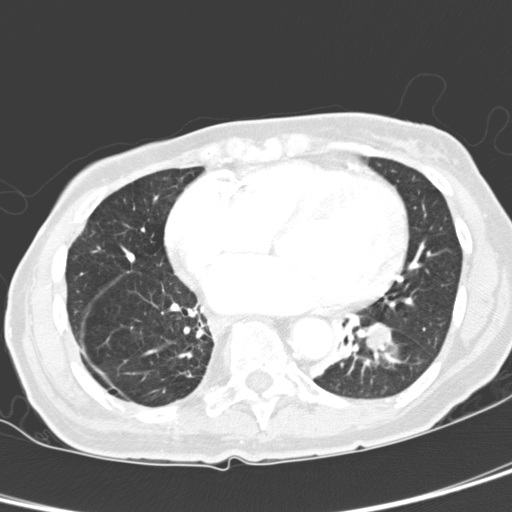
Chest CT, axial plane, 120 kVp, kernel D. Slice 141/321 from the bottom of the scan; thickness 2.00 mm; image width 285 mm.
Pulmonary nodule, outlined by all four readers. Box on this slice left=364, top=322, right=395, bottom=354, the union of the readers' outlines on this slice; median longest diameter on this slice 17.3 mm (readers' outlines 16.4–18.7 mm). Median ratings and the readers' spread, for the whole nodule: median texture 4.5/5 (readers ranged 4/5 to 5/5 (solid)); margin 4.5/5 at the median of four readers, spread 3/5 to 5/5 (circumscribed); median sphericity 5/5 (round) (readers ranged 4/5 to 5/5 (round)); calcification absent from all four readers; internal structure soft tissue from all four readers; subtlety 5/5 at the median of four readers, spread 4–5; median malignancy likelihood 4/5 (readers ranged 2–5). Scale key (1–5): texture non-solid→solid, margin indistinct→circumscribed, sphericity linear→round, subtlety extremely subtle→obvious, malignancy likelihood highly unlikely→highly suspicious of cancer. Box edges are in pixels from the top-left corner of the image.